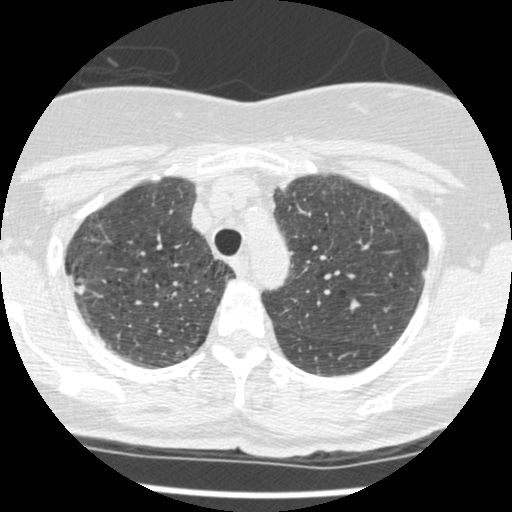
This is axial slice 381 of 465 (slice 1 is the lowest) of a chest CT; the image is 300 mm wide and the slice is 1.25 mm thick. Pulmonary nodule at left=75, top=286, right=85, bottom=295 (box = that reader's outline on this slice), outlined by one of the four readers; longest diameter on this slice 6.3 mm. That reader's ratings, for the whole nodule: texture 5/5 (solid); margin 4/5; sphericity 4/5; calcification absent; internal structure soft tissue; subtlety 3/5; malignancy likelihood 2/5. Scale key (1–5): texture non-solid→solid, margin indistinct→circumscribed, sphericity linear→round, subtlety extremely subtle→obvious, malignancy likelihood highly unlikely→highly suspicious of cancer. Box edges are in pixels from the top-left corner of the image.
Tube voltage 120 kVp; convolution kernel STANDARD.